Axial slice 82 of 197 of a chest CT (slice 1 is the lowest), reconstructed with the STANDARD kernel at 120 kVp; 1.25 mm slice thickness and 440 mm image width.
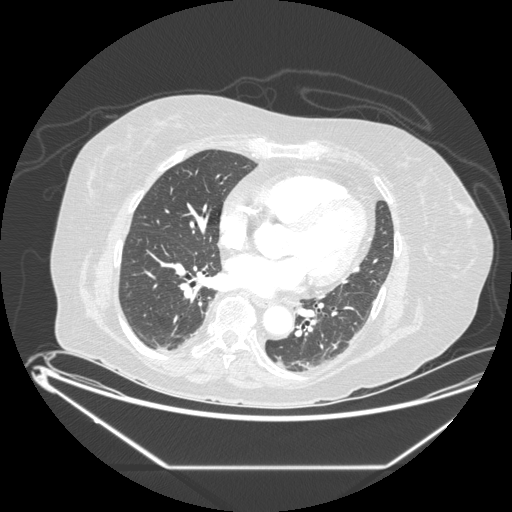
The readers outlined no nodule of 3 mm or more on this slice.